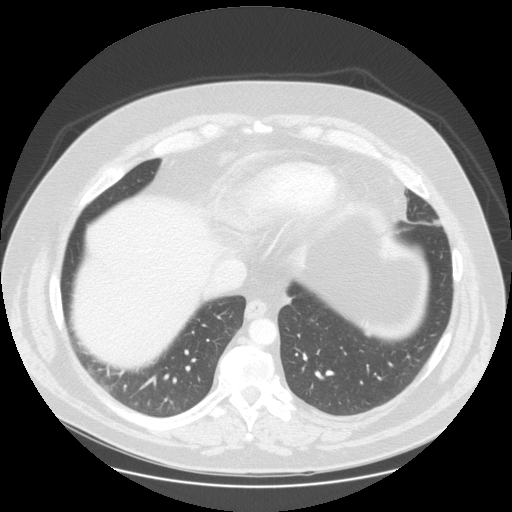
Chest CT, axial plane, 120 kVp, kernel STANDARD. Slice 57/133 from the bottom of the scan; thickness 2.50 mm; image width 440 mm.
Pulmonary nodule, outlined by one of the four readers. Box on this slice left=363, top=332, right=371, bottom=337, that reader's outline on this slice; longest diameter on this slice 8.1 mm. Ratings by that reader, for the whole nodule: texture 5/5 (solid); margin 3/5; sphericity 3/5 (ovoid); calcification absent; internal structure soft tissue; subtlety 1/5; malignancy likelihood 2/5. Scale key (1–5): texture non-solid→solid, margin indistinct→circumscribed, sphericity linear→round, subtlety extremely subtle→obvious, malignancy likelihood highly unlikely→highly suspicious of cancer. Box edges are in pixels from the top-left corner of the image.